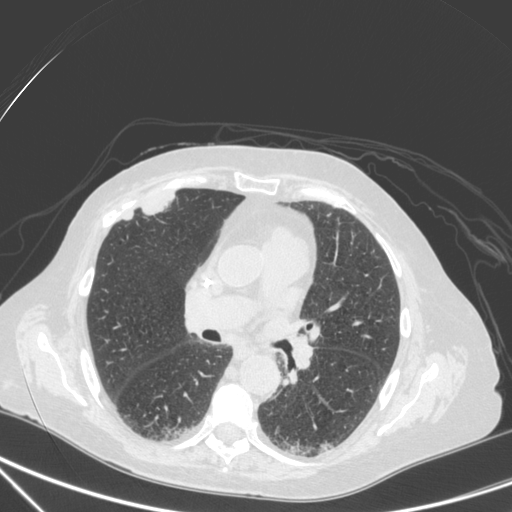
Chest CT, axial plane, 120 kVp, kernel C. Slice 182/350 from the bottom of the scan; thickness 1.50 mm; image width 371 mm.
Two pulmonary nodules on this slice, listed from the image's left to its right. (1) Pulmonary nodule outlined by one of the four readers; box left=125, top=213, right=133, bottom=220 (that reader's outline on this slice); longest diameter on this slice 7.7 mm. That reader's ratings, for the whole nodule: texture 5/5 (solid); margin 4/5; sphericity 4/5; calcification absent; internal structure soft tissue; subtlety 5/5; malignancy likelihood 4/5. (2) Pulmonary nodule at left=141, top=193, right=175, bottom=215 (box = that reader's outline on this slice), outlined by one of the four readers; longest diameter on this slice 26.4 mm. Ratings by that reader, for the whole nodule: texture 5/5 (solid); margin 4/5; sphericity 2/5; calcification absent; internal structure soft tissue; subtlety 5/5; malignancy likelihood 4/5. Scale key (1–5): texture non-solid→solid, margin indistinct→circumscribed, sphericity linear→round, subtlety extremely subtle→obvious, malignancy likelihood highly unlikely→highly suspicious of cancer. Box edges are in pixels from the top-left corner of the image.